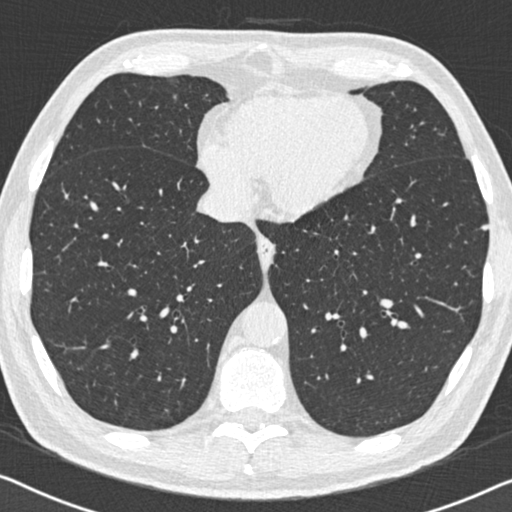
Axial slice 215 of 558 of a chest CT (slice 1 is the lowest), reconstructed with the B30f kernel at 120 kVp; 0.75 mm slice thickness and 332 mm image width.
Pulmonary nodule at left=481, top=224, right=489, bottom=231 (box = the union of the readers' outlines on this slice), outlined by two of the four readers; longest diameter on this slice 5.6 mm on average over the two outlines (5.6 mm). The readers' prevailing ratings and who disagreed, for the whole nodule: texture split among the readers: 4/5 (one), 5/5 (solid) (one); margin 4/5 from both readers; sphericity split among the readers: 4/5 (one), 5/5 (round) (one); calcification absent, both readers agreeing; internal structure soft tissue from both readers; subtlety split among the readers: 3/5 (one), 5/5 (one); malignancy likelihood split among the readers: 2/5 (one), 3/5 (one). Scale key (1–5): texture non-solid→solid, margin indistinct→circumscribed, sphericity linear→round, subtlety extremely subtle→obvious, malignancy likelihood highly unlikely→highly suspicious of cancer. Box edges are in pixels from the top-left corner of the image.